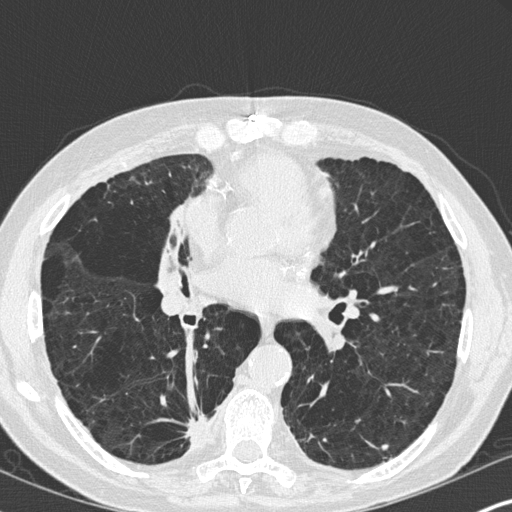
Axial slice 161 of 347 of a chest CT (slice 1 is the lowest), reconstructed with the B45f kernel at 120 kVp; 1.00 mm slice thickness and 320 mm image width.
Pulmonary nodule, outlined by all four readers. Box on this slice left=381, top=444, right=389, bottom=451, the union of the readers' outlines on this slice; longest diameter on this slice 4.2–5.6 mm across the four outlines. The readers' ratings, as ranges where they differ, for the whole nodule: texture 5/5 (solid) from all four readers; margin from 3/5 to 5/5 (circumscribed) across the four readers; sphericity from 2/5 to 5/5 (round) across the four readers; calcification absent from all four readers; internal structure soft tissue, all four readers agreeing; subtlety rated between 2 and 5 out of 5 by the four readers; malignancy likelihood rated between 2 and 4 out of 5 by the four readers. Scale key (1–5): texture non-solid→solid, margin indistinct→circumscribed, sphericity linear→round, subtlety extremely subtle→obvious, malignancy likelihood highly unlikely→highly suspicious of cancer. Box edges are in pixels from the top-left corner of the image.